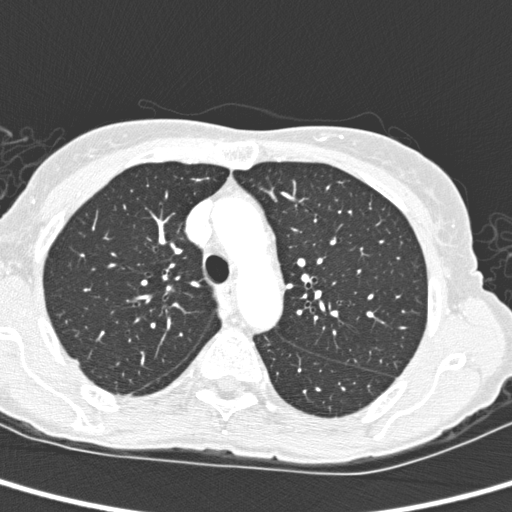
Axial chest CT slice 200 of 280 (counted from the lowest slice); 1.00 mm thick, image width 289 mm. Pulmonary nodule, outlined by all four readers. Box on this slice left=166, top=285, right=173, bottom=294, the union of the readers' outlines on this slice; longest diameter on this slice 4.6 mm on average over the four outlines (4.3–4.9 mm). The readers' prevailing ratings and who disagreed, for the whole nodule: most readers (three of four) put texture at 5/5 (solid), others 4/5 (one); margin split among the readers: 4/5 (two), 5/5 (circumscribed) (two); sphericity 5/5 (round) by two of four readers; the rest gave 3/5 (ovoid) (one), 4/5 (one); calcification absent, all four readers agreeing; internal structure soft tissue, all four readers agreeing; subtlety split among the readers: 4/5 (two), 5/5 (two); malignancy likelihood 5/5 by two of four readers; the rest gave 2/5 (one), 4/5 (one). Scale key (1–5): texture non-solid→solid, margin indistinct→circumscribed, sphericity linear→round, subtlety extremely subtle→obvious, malignancy likelihood highly unlikely→highly suspicious of cancer. Box edges are in pixels from the top-left corner of the image.
Acquired at 120 kVp and reconstructed with the D kernel.